One axial slice (362 of 493, counting up from the lowest) of a chest CT acquired at 120 kVp with the STANDARD kernel; the image is 380 mm wide and the slice is 1.25 mm thick.
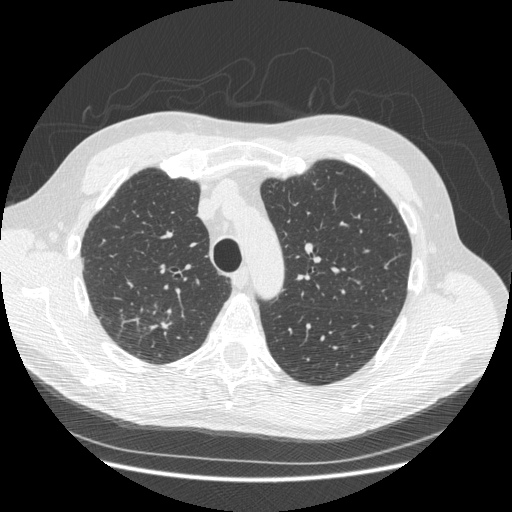
Pulmonary nodule at left=160, top=322, right=166, bottom=329 (box = the one reader's outline on this slice), outlined by three of the four readers, one of them on this slice; longest diameter on this slice 6.8 mm. Ratings, by the readers' most common answer with dissent counted, for the whole nodule: texture 4/5 by two of three readers; the rest gave 5/5 (solid) (one); margin 3/5, all three readers agreeing; sphericity 2/5 by two of three readers; the rest gave 4/5 (one); calcification absent from all three readers; internal structure soft tissue from all three readers; subtlety split among the readers: 2/5 (one), 3/5 (one), 5/5 (one); malignancy likelihood 4/5 by two of three readers; the rest gave 2/5 (one). Scale key (1–5): texture non-solid→solid, margin indistinct→circumscribed, sphericity linear→round, subtlety extremely subtle→obvious, malignancy likelihood highly unlikely→highly suspicious of cancer. Box edges are in pixels from the top-left corner of the image.